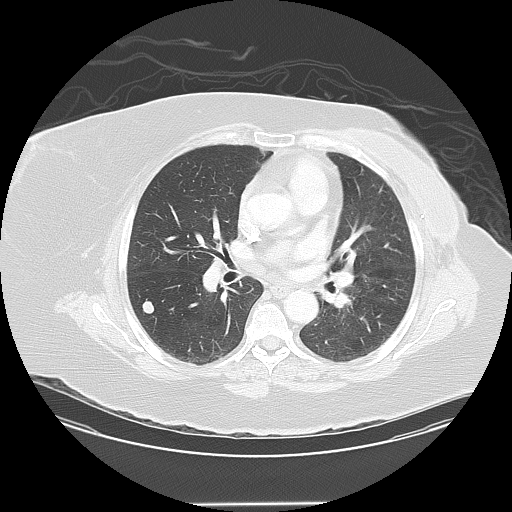
This is axial slice 82 of 133 (slice 1 is the lowest) of a chest CT; the image is 440 mm wide and the slice is 2.50 mm thick. Pulmonary nodule outlined by all four readers; box left=142, top=299, right=154, bottom=314 (the union of the readers' outlines on this slice); longest diameter on this slice 12.4 mm on average over the four outlines (11.6–13.6 mm). Ratings, by the readers' most common answer with dissent counted, for the whole nodule: texture 5/5 (solid) from all four readers; margin 5/5 (circumscribed) by three of four readers; the rest gave 4/5 (one); sphericity 4/5 by three of four readers; the rest gave 3/5 (ovoid) (one); calcification absent, all four readers agreeing; internal structure soft tissue, all four readers agreeing; subtlety 5/5 by three of four readers; the rest gave 4/5 (one); malignancy likelihood 2/5 by two of four readers; the rest gave 4/5 (one), 5/5 (one). Scale key (1–5): texture non-solid→solid, margin indistinct→circumscribed, sphericity linear→round, subtlety extremely subtle→obvious, malignancy likelihood highly unlikely→highly suspicious of cancer. Box edges are in pixels from the top-left corner of the image.
Tube voltage 120 kVp; convolution kernel LUNG.